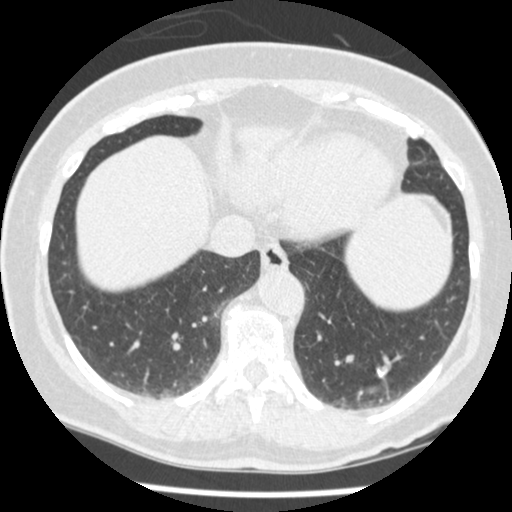
Slice 132/465 of a chest CT, counting up from the lowest; image width 300 mm, slice thickness 1.25 mm. Pulmonary nodule outlined by all four readers, three of them on this slice; box left=368, top=368, right=385, bottom=393 (the union of the readers' outlines on this slice); longest diameter on this slice 8.1 mm on average over the three outlines (2.1–15.5 mm). Ratings, by the readers' most common answer with dissent counted, for the whole nodule: texture 5/5 (solid) from all four readers; margin 4/5 by two of four readers; the rest gave 3/5 (one), 5/5 (circumscribed) (one); most readers (three of four) put sphericity at 4/5, others 3/5 (ovoid) (one); calcification absent by two of four readers, solid calcification (one), central calcification (one); internal structure soft tissue, all four readers agreeing; subtlety 5/5, all four readers agreeing; malignancy likelihood 1/5 by two of four readers; the rest gave 4/5 (one), 5/5 (one). Scale key (1–5): texture non-solid→solid, margin indistinct→circumscribed, sphericity linear→round, subtlety extremely subtle→obvious, malignancy likelihood highly unlikely→highly suspicious of cancer. Box edges are in pixels from the top-left corner of the image.
Tube voltage 120 kVp; convolution kernel STANDARD.